Axial chest CT slice 66 of 133 (counted from the lowest slice); tube voltage 120 kVp, convolution kernel STANDARD; slices 2.50 mm thick, image width 380 mm.
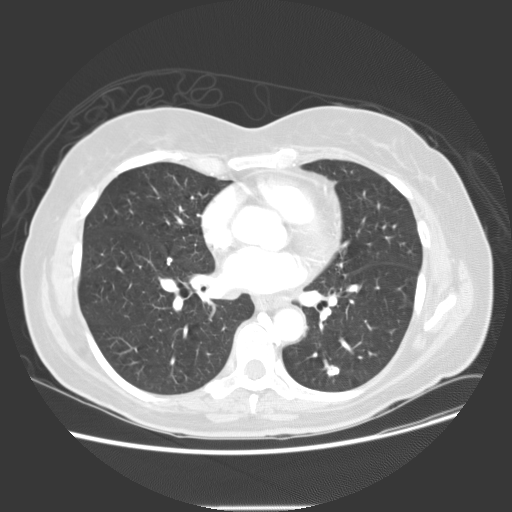
Pulmonary nodule, outlined by all four readers. Box on this slice left=326, top=364, right=340, bottom=376, the union of the readers' outlines on this slice; longest diameter on this slice 9.1–10.6 mm across the four outlines. Ratings across the readers, for the whole nodule: texture 5/5 (solid) from all four readers; margin from 4/5 to 5/5 (circumscribed) across the four readers; sphericity from 3/5 (ovoid) to 5/5 (round) across the four readers; calcification split among the readers: absent (two), solid calcification (two); internal structure soft tissue, all four readers agreeing; subtlety from 3/5 to 5/5 across the four readers; malignancy likelihood rated between 1 and 3 out of 5 by the four readers. Scale key (1–5): texture non-solid→solid, margin indistinct→circumscribed, sphericity linear→round, subtlety extremely subtle→obvious, malignancy likelihood highly unlikely→highly suspicious of cancer. Box edges are in pixels from the top-left corner of the image.